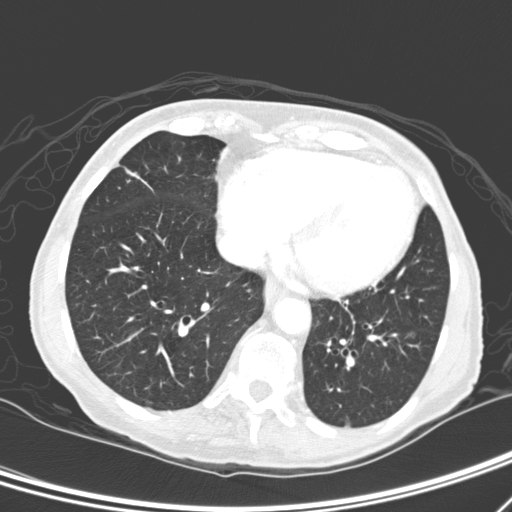
Slice 101/276 of a chest CT, counting up from the lowest; image width 316 mm, slice thickness 2.00 mm. Pulmonary nodule at left=406, top=331, right=416, bottom=338 (box = the union of the readers' outlines on this slice), outlined by all four readers, three of them on this slice; longest diameter on this slice 5.5 mm on average over the three outlines (5.3–5.9 mm). Ratings, by the readers' most common answer with dissent counted, for the whole nodule: texture 2/5 by two of four readers; the rest gave 1/5 (non-solid) (one), 5/5 (solid) (one); margin 1/5 (indistinct) by three of four readers; the rest gave 5/5 (circumscribed) (one); sphericity 4/5 by two of four readers; the rest gave 2/5 (one), 3/5 (ovoid) (one); calcification absent, all four readers agreeing; internal structure soft tissue from all four readers; subtlety split among the readers: 2/5 (two), 4/5 (two); malignancy likelihood 4/5 by two of four readers; the rest gave 2/5 (one), 3/5 (one). Scale key (1–5): texture non-solid→solid, margin indistinct→circumscribed, sphericity linear→round, subtlety extremely subtle→obvious, malignancy likelihood highly unlikely→highly suspicious of cancer. Box edges are in pixels from the top-left corner of the image.
Scan settings: 120 kVp, D reconstruction kernel.